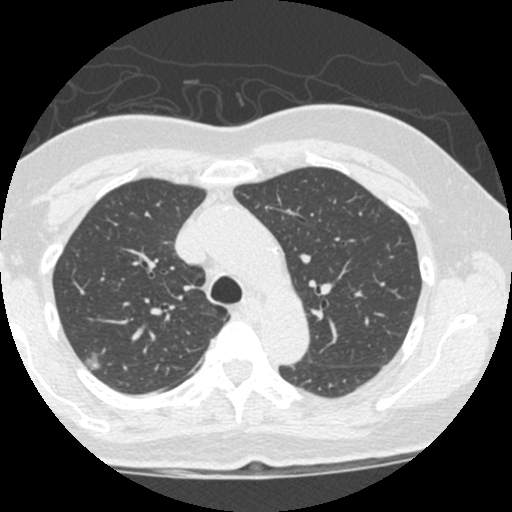
Axial chest CT slice 373 of 490 (counted from the lowest slice); 1.25 mm thick, image width 280 mm. Pulmonary nodule at left=84, top=352, right=101, bottom=371 (box = the union of the readers' outlines on this slice), outlined by three of the four readers; longest diameter on this slice 9.7–11.6 mm across the three outlines. Ratings across the readers, for the whole nodule: texture from 1/5 (non-solid) to 5/5 (solid) across the three readers; margin from 2/5 to 4/5 across the three readers; sphericity from 3/5 (ovoid) to 5/5 (round) across the three readers; calcification absent, all three readers agreeing; internal structure soft tissue from all three readers; subtlety 1–5/5 (the readers disagree); malignancy likelihood 2–5/5 (the readers disagree). Scale key (1–5): texture non-solid→solid, margin indistinct→circumscribed, sphericity linear→round, subtlety extremely subtle→obvious, malignancy likelihood highly unlikely→highly suspicious of cancer. Box edges are in pixels from the top-left corner of the image.
Scan settings: 120 kVp, STANDARD reconstruction kernel.